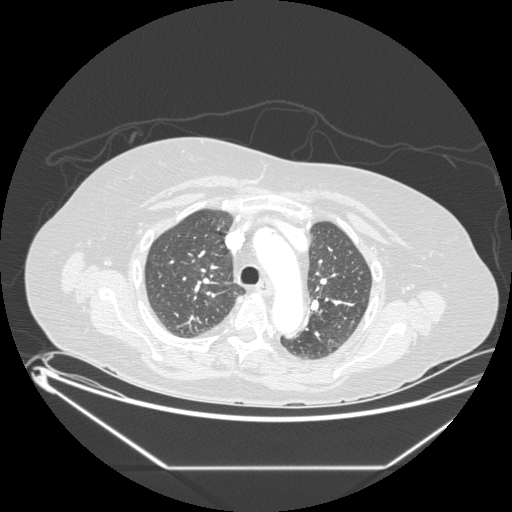
Axial chest CT slice 149 of 197 (counted from the lowest slice); 1.25 mm thick, image width 440 mm. Pulmonary nodule at left=194, top=317, right=197, bottom=322 (box = the one reader's outline on this slice), outlined by all four readers, one of them on this slice; longest diameter on this slice 4.6 mm. The readers' prevailing ratings and who disagreed, for the whole nodule: texture 5/5 (solid) by three of four readers; the rest gave 4/5 (one); margin 3/5 by two of four readers; the rest gave 4/5 (one), 5/5 (circumscribed) (one); sphericity 3/5 (ovoid) by two of four readers; the rest gave 4/5 (one), 5/5 (round) (one); calcification absent from all four readers; internal structure soft tissue from all four readers; subtlety 5/5 by two of four readers; the rest gave 3/5 (one), 4/5 (one); malignancy likelihood 3/5 by two of four readers; the rest gave 2/5 (one), 4/5 (one). Scale key (1–5): texture non-solid→solid, margin indistinct→circumscribed, sphericity linear→round, subtlety extremely subtle→obvious, malignancy likelihood highly unlikely→highly suspicious of cancer. Box edges are in pixels from the top-left corner of the image.
Scan settings: 120 kVp, STANDARD reconstruction kernel.